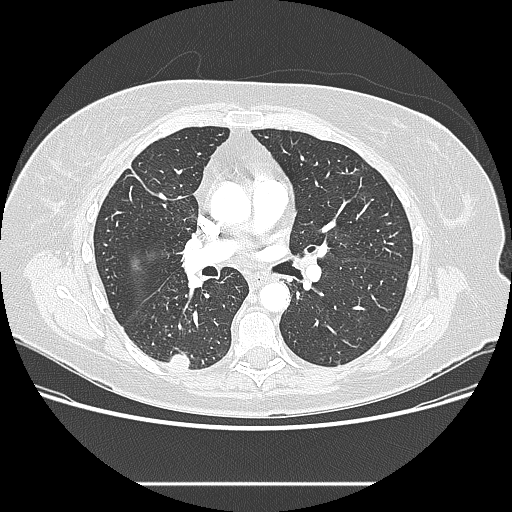
Axial chest CT slice 135 of 238 (counted from the lowest slice); 1.25 mm thick, image width 380 mm. Pulmonary nodule outlined by all four readers; box left=170, top=354, right=190, bottom=370 (the union of the readers' outlines on this slice); median longest diameter on this slice 15.4 mm (readers' outlines 14.8–16.1 mm). Median ratings and the readers' spread, for the whole nodule: texture 5/5 (solid) from all four readers; median margin 5/5 (circumscribed) (readers ranged 4/5 to 5/5 (circumscribed)); median sphericity 5/5 (round) (readers ranged 3/5 (ovoid) to 5/5 (round)); calcification absent from all four readers; internal structure soft tissue, all four readers agreeing; median subtlety 4.5/5 (readers ranged 3–5); median malignancy likelihood 3/5 (readers ranged 2–4). Scale key (1–5): texture non-solid→solid, margin indistinct→circumscribed, sphericity linear→round, subtlety extremely subtle→obvious, malignancy likelihood highly unlikely→highly suspicious of cancer. Box edges are in pixels from the top-left corner of the image.
Scan settings: 120 kVp, LUNG reconstruction kernel.